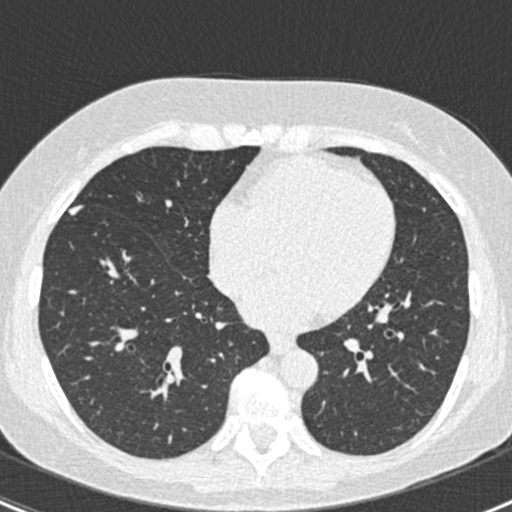
Axial slice 196 of 429 of a chest CT (slice 1 is the lowest), reconstructed with the B30f kernel at 120 kVp; 0.75 mm slice thickness and 300 mm image width.
Pulmonary nodule outlined by three of the four readers; box left=67, top=204, right=85, bottom=217 (the union of the readers' outlines on this slice); the three outlines give a longest diameter on this slice between 9.6 and 11.8 mm. Ratings across the readers, for the whole nodule: texture 5/5 (solid) from all three readers; margin from 4/5 to 5/5 (circumscribed) across the three readers; sphericity from 2/5 to 3/5 (ovoid) across the three readers; calcification absent from all three readers; internal structure soft tissue from all three readers; subtlety 5/5, all three readers agreeing; malignancy likelihood from 2/5 to 4/5 across the three readers. Scale key (1–5): texture non-solid→solid, margin indistinct→circumscribed, sphericity linear→round, subtlety extremely subtle→obvious, malignancy likelihood highly unlikely→highly suspicious of cancer. Box edges are in pixels from the top-left corner of the image.